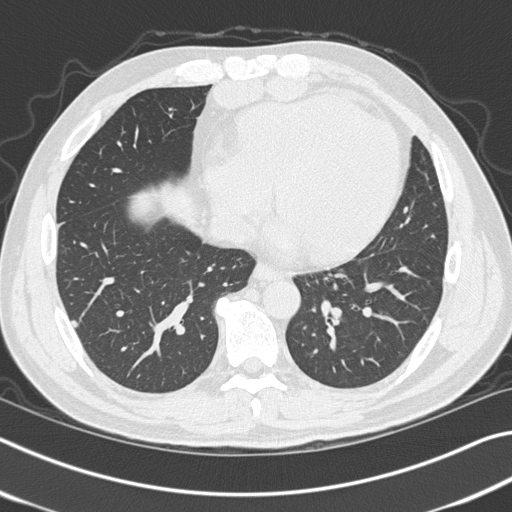
One axial slice (140 of 327, counting up from the lowest) of a chest CT acquired at 120 kVp with the B45f kernel; the image is 340 mm wide and the slice is 1.00 mm thick.
Pulmonary nodule at left=69, top=320, right=78, bottom=330 (box = the union of the readers' outlines on this slice), outlined by two of the four readers; longest diameter on this slice 6.3–7.7 mm across the two outlines. The readers' ratings, as ranges where they differ, for the whole nodule: texture 5/5 (solid), both readers agreeing; margin from 3/5 to 5/5 (circumscribed) across the two readers; sphericity 4/5, both readers agreeing; calcification absent from both readers; internal structure soft tissue from both readers; subtlety 4/5 from both readers; malignancy likelihood 2–3/5 (the readers disagree). Scale key (1–5): texture non-solid→solid, margin indistinct→circumscribed, sphericity linear→round, subtlety extremely subtle→obvious, malignancy likelihood highly unlikely→highly suspicious of cancer. Box edges are in pixels from the top-left corner of the image.